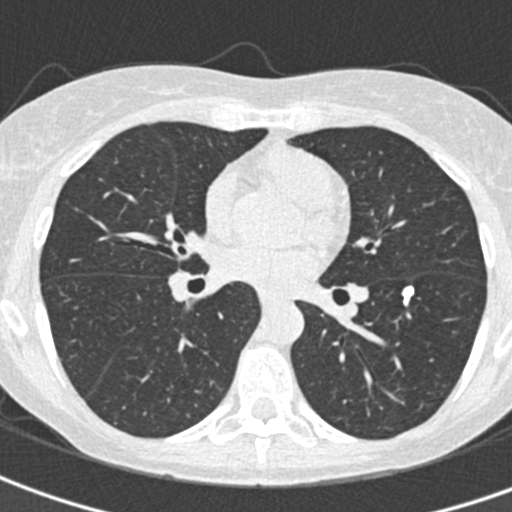
Axial chest CT slice 218 of 425 (counted from the lowest slice); 0.75 mm thick, image width 276 mm. Pulmonary nodule outlined by all four readers; box left=402, top=286, right=415, bottom=306 (the union of the readers' outlines on this slice); longest diameter on this slice 10.1 mm on average over the four outlines (7.3–11.3 mm). Ratings, by the readers' most common answer with dissent counted, for the whole nodule: texture 5/5 (solid), all four readers agreeing; margin 5/5 (circumscribed) from all four readers; sphericity 5/5 (round) by two of four readers; the rest gave 2/5 (one), 3/5 (ovoid) (one); calcification solid calcification from all four readers; internal structure soft tissue from all four readers; subtlety 5/5 from all four readers; malignancy likelihood 1/5 from all four readers. Scale key (1–5): texture non-solid→solid, margin indistinct→circumscribed, sphericity linear→round, subtlety extremely subtle→obvious, malignancy likelihood highly unlikely→highly suspicious of cancer. Box edges are in pixels from the top-left corner of the image.
Scan settings: 120 kVp, B30f reconstruction kernel.